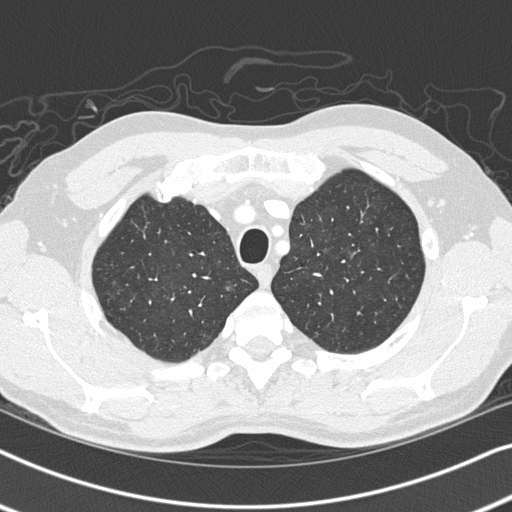
Chest CT, axial plane, 120 kVp, kernel B45f. Slice 272/326 from the bottom of the scan; thickness 1.00 mm; image width 330 mm.
Pulmonary nodule, outlined by all four readers. Box on this slice left=225, top=285, right=234, bottom=291, the union of the readers' outlines on this slice; median longest diameter on this slice 5.9 mm (readers' outlines 5.0–6.3 mm). Ratings, median across the readers with their spread, for the whole nodule: texture 1/5 (non-solid) at the median of four readers, spread 1/5 (non-solid) to 3/5 (part-solid); margin 2/5 at the median of four readers, spread 2/5 to 5/5 (circumscribed); sphericity 4/5 at the median of four readers, spread 4/5 to 5/5 (round); calcification absent, all four readers agreeing; internal structure soft tissue, all four readers agreeing; subtlety 2/5 at the median of four readers, spread 1–4; median malignancy likelihood 2.5/5 (readers ranged 2–3). Scale key (1–5): texture non-solid→solid, margin indistinct→circumscribed, sphericity linear→round, subtlety extremely subtle→obvious, malignancy likelihood highly unlikely→highly suspicious of cancer. Box edges are in pixels from the top-left corner of the image.